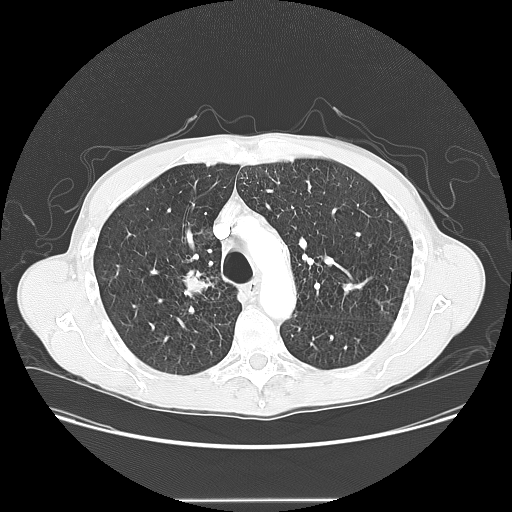
One axial slice (105 of 145, counting up from the lowest) of a chest CT acquired at 120 kVp with the LUNG kernel; the image is 400 mm wide and the slice is 2.50 mm thick.
Pulmonary nodule, outlined by all four readers. Box on this slice left=181, top=269, right=215, bottom=300, the union of the readers' outlines on this slice; longest diameter on this slice 22.8 mm on average over the four outlines (18.8–26.2 mm). Ratings, by the readers' most common answer with dissent counted, for the whole nodule: texture 5/5 (solid) by three of four readers; the rest gave 4/5 (one); margin 3/5 by two of four readers; the rest gave 2/5 (one), 4/5 (one); sphericity 4/5 by two of four readers; the rest gave 3/5 (ovoid) (one), 5/5 (round) (one); calcification absent, all four readers agreeing; internal structure soft tissue, all four readers agreeing; subtlety 5/5, all four readers agreeing; malignancy likelihood 5/5 by three of four readers; the rest gave 4/5 (one). Scale key (1–5): texture non-solid→solid, margin indistinct→circumscribed, sphericity linear→round, subtlety extremely subtle→obvious, malignancy likelihood highly unlikely→highly suspicious of cancer. Box edges are in pixels from the top-left corner of the image.